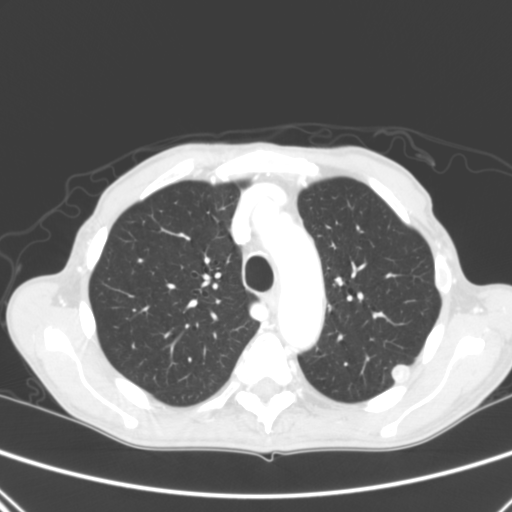
Axial slice 213 of 290 of a chest CT (slice 1 is the lowest), reconstructed with the B kernel at 120 kVp; 2.00 mm slice thickness and 327 mm image width.
Pulmonary nodule at left=389, top=362, right=412, bottom=382 (box = the union of the readers' outlines on this slice), outlined by all four readers; median longest diameter on this slice 13.0 mm (readers' outlines 11.8–15.4 mm). Ratings, median across the readers with their spread, for the whole nodule: median texture 5/5 (solid) (readers ranged 4/5 to 5/5 (solid)); margin 4.5/5 at the median of four readers, spread 4/5 to 5/5 (circumscribed); sphericity 5/5 (round) at the median of four readers, spread 3/5 (ovoid) to 5/5 (round); calcification: absent (three), laminated calcification (one); internal structure soft tissue, all four readers agreeing; median subtlety 5/5 (readers ranged 4–5); median malignancy likelihood 3.5/5 (readers ranged 2–5). Scale key (1–5): texture non-solid→solid, margin indistinct→circumscribed, sphericity linear→round, subtlety extremely subtle→obvious, malignancy likelihood highly unlikely→highly suspicious of cancer. Box edges are in pixels from the top-left corner of the image.